Chest CT, axial plane, 120 kVp, kernel B50f. Slice 455/733 from the bottom of the scan; thickness 0.60 mm; image width 326 mm.
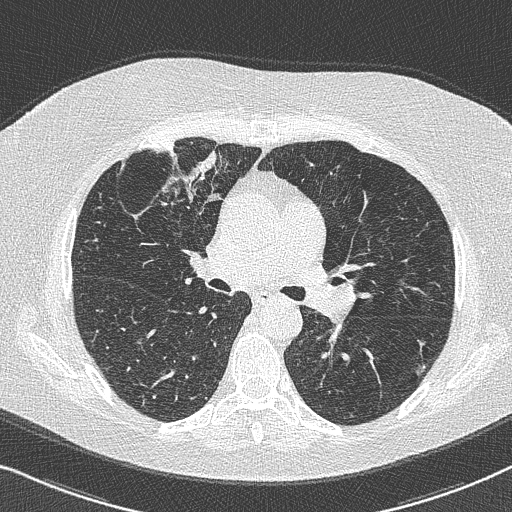
Pulmonary nodule at left=413, top=363, right=427, bottom=377 (box = the union of the readers' outlines on this slice), outlined by all four readers; longest diameter on this slice 8.5–9.2 mm across the four outlines. Ratings across the readers, for the whole nodule: texture 5/5 (solid) from all four readers; margin from 3/5 to 5/5 (circumscribed) across the four readers; sphericity from 3/5 (ovoid) to 5/5 (round) across the four readers; calcification absent from all four readers; internal structure soft tissue from all four readers; subtlety from 4/5 to 5/5 across the four readers; malignancy likelihood rated between 3 and 4 out of 5 by the four readers. Scale key (1–5): texture non-solid→solid, margin indistinct→circumscribed, sphericity linear→round, subtlety extremely subtle→obvious, malignancy likelihood highly unlikely→highly suspicious of cancer. Box edges are in pixels from the top-left corner of the image.